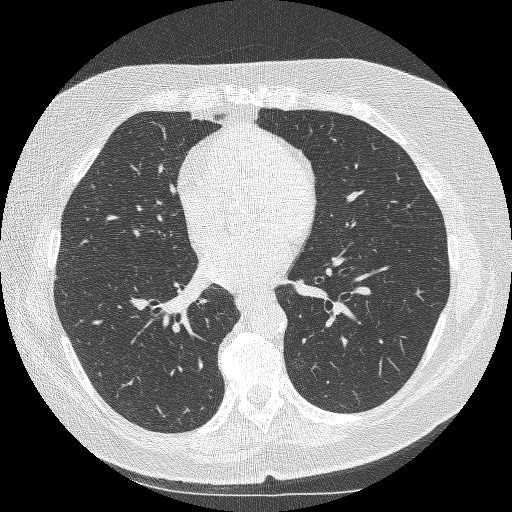
Axial slice 135 of 253 of a chest CT (slice 1 is the lowest), reconstructed with the BONE kernel at 120 kVp; 1.25 mm slice thickness and 320 mm image width.
Pulmonary nodule, outlined by two of the four readers, one of them on this slice. Box on this slice left=292, top=357, right=306, bottom=370, the one reader's outline on this slice; longest diameter on this slice 9.5 mm. The readers' ratings, as ranges where they differ, for the whole nodule: texture 1/5 (non-solid), both readers agreeing; margin 1/5 (indistinct) from both readers; sphericity from 3/5 (ovoid) to 5/5 (round) across the two readers; calcification absent from both readers; internal structure soft tissue, both readers agreeing; subtlety rated between 1 and 3 out of 5 by the two readers; malignancy likelihood 3–4/5 (the readers disagree). Scale key (1–5): texture non-solid→solid, margin indistinct→circumscribed, sphericity linear→round, subtlety extremely subtle→obvious, malignancy likelihood highly unlikely→highly suspicious of cancer. Box edges are in pixels from the top-left corner of the image.